Axial chest CT slice 89 of 157 (counted from the lowest slice); tube voltage 120 kVp, convolution kernel B30f; slices 2.00 mm thick, image width 320 mm.
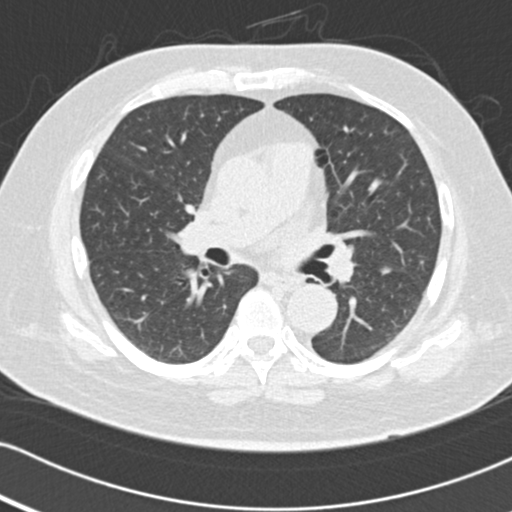
Pulmonary nodule, outlined by three of the four readers. Box on this slice left=379, top=266, right=393, bottom=276, the union of the readers' outlines on this slice; longest diameter on this slice 5.0–9.8 mm across the three outlines. The readers' ratings, as ranges where they differ, for the whole nodule: texture 5/5 (solid) from all three readers; margin from 3/5 to 4/5 across the three readers; sphericity 3/5 (ovoid), all three readers agreeing; calcification absent from all three readers; internal structure soft tissue, all three readers agreeing; subtlety 3–4/5 (the readers disagree); malignancy likelihood rated between 1 and 4 out of 5 by the three readers. Scale key (1–5): texture non-solid→solid, margin indistinct→circumscribed, sphericity linear→round, subtlety extremely subtle→obvious, malignancy likelihood highly unlikely→highly suspicious of cancer. Box edges are in pixels from the top-left corner of the image.